Axial chest CT slice 100 of 117 (counted from the lowest slice); tube voltage 130 kVp, convolution kernel B31s; slices 3.00 mm thick, image width 290 mm.
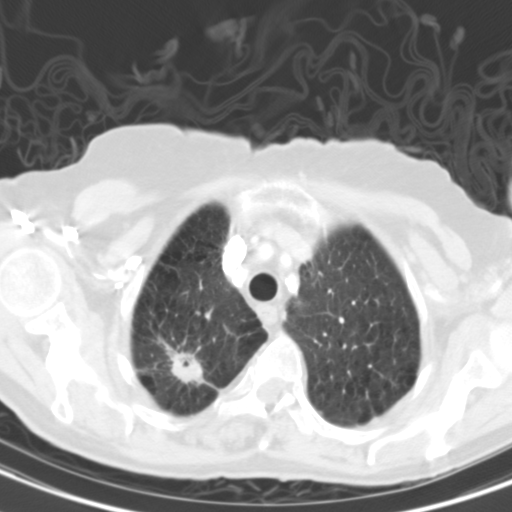
Pulmonary nodule at left=160, top=340, right=210, bottom=388 (box = the union of the readers' outlines on this slice), outlined by all four readers; longest diameter on this slice 30.1–38.1 mm across the four outlines. The readers' ratings, as ranges where they differ, for the whole nodule: texture 5/5 (solid), all four readers agreeing; margin from 1/5 (indistinct) to 4/5 across the four readers; sphericity from 3/5 (ovoid) to 5/5 (round) across the four readers; calcification absent from all four readers; internal structure soft tissue from all four readers; subtlety 5/5, all four readers agreeing; malignancy likelihood 5/5 from all four readers. Scale key (1–5): texture non-solid→solid, margin indistinct→circumscribed, sphericity linear→round, subtlety extremely subtle→obvious, malignancy likelihood highly unlikely→highly suspicious of cancer. Box edges are in pixels from the top-left corner of the image.